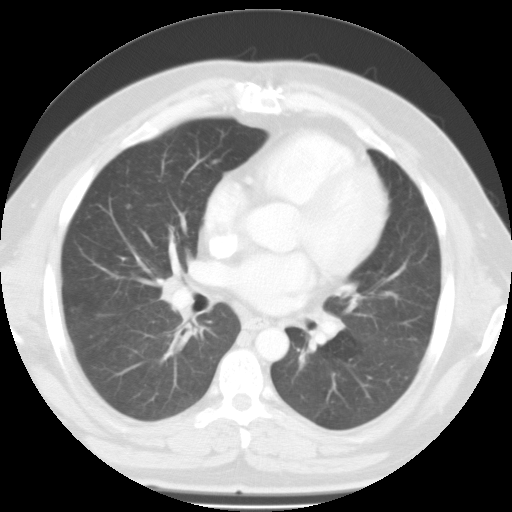
Slice 57/99 of a chest CT, counting up from the lowest; image width 357 mm, slice thickness 3.00 mm. Pulmonary nodule, outlined by one of the four readers. Box on this slice left=125, top=203, right=132, bottom=210, that reader's outline on this slice; longest diameter on this slice 5.3 mm. Ratings by that reader, for the whole nodule: texture 3/5 (part-solid); margin 3/5; sphericity 2/5; calcification absent; internal structure soft tissue; subtlety 2/5; malignancy likelihood 3/5. Scale key (1–5): texture non-solid→solid, margin indistinct→circumscribed, sphericity linear→round, subtlety extremely subtle→obvious, malignancy likelihood highly unlikely→highly suspicious of cancer. Box edges are in pixels from the top-left corner of the image.
Tube voltage 135 kVp; convolution kernel FC01.